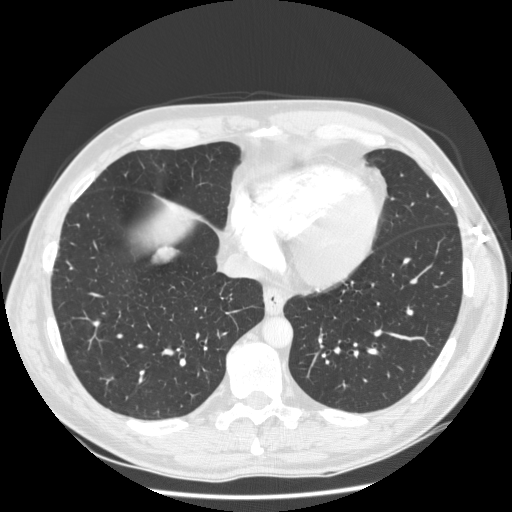
Axial slice 69 of 238 of a chest CT (slice 1 is the lowest), reconstructed with the STANDARD kernel at 120 kVp; 1.25 mm slice thickness and 380 mm image width.
Pulmonary nodule, outlined by three of the four readers. Box on this slice left=150, top=245, right=181, bottom=264, the union of the readers' outlines on this slice; the three outlines give a longest diameter on this slice between 21.4 and 24.0 mm. The readers' ratings, as ranges where they differ, for the whole nodule: texture 5/5 (solid) from all three readers; margin from 2/5 to 4/5 across the three readers; sphericity 3/5 (ovoid), all three readers agreeing; calcification absent from all three readers; internal structure soft tissue from all three readers; subtlety from 3/5 to 5/5 across the three readers; malignancy likelihood rated between 2 and 4 out of 5 by the three readers. Scale key (1–5): texture non-solid→solid, margin indistinct→circumscribed, sphericity linear→round, subtlety extremely subtle→obvious, malignancy likelihood highly unlikely→highly suspicious of cancer. Box edges are in pixels from the top-left corner of the image.